Chest CT, axial plane, 120 kVp, kernel STANDARD. Slice 191/281 from the bottom of the scan; thickness 1.25 mm; image width 418 mm.
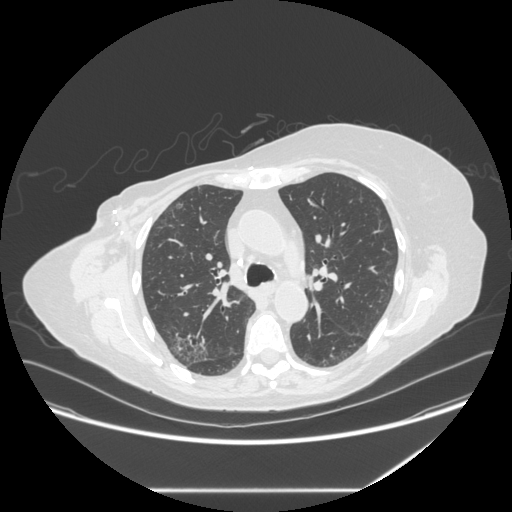
The readers outlined no nodule of 3 mm or more on this slice.